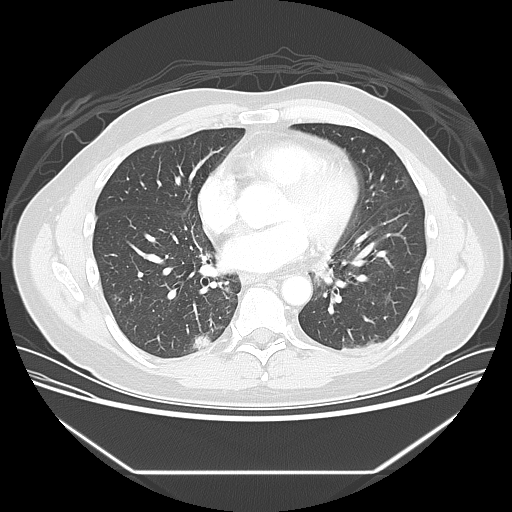
Axial slice 69 of 133 of a chest CT (slice 1 is the lowest), reconstructed with the LUNG kernel at 120 kVp; 2.50 mm slice thickness and 400 mm image width.
Pulmonary nodule, outlined by three of the four readers. Box on this slice left=192, top=332, right=212, bottom=351, the union of the readers' outlines on this slice; longest diameter on this slice 17.3 mm on average over the three outlines (15.8–19.3 mm). The readers' prevailing ratings and who disagreed, for the whole nodule: texture split among the readers: 3/5 (part-solid) (one), 4/5 (one), 5/5 (solid) (one); most readers (two of three) put margin at 2/5, others 4/5 (one); most readers (two of three) put sphericity at 3/5 (ovoid), others 4/5 (one); calcification absent, all three readers agreeing; internal structure soft tissue from all three readers; subtlety 4/5 by two of three readers; the rest gave 5/5 (one); malignancy likelihood 4/5 by two of three readers; the rest gave 3/5 (one). Scale key (1–5): texture non-solid→solid, margin indistinct→circumscribed, sphericity linear→round, subtlety extremely subtle→obvious, malignancy likelihood highly unlikely→highly suspicious of cancer. Box edges are in pixels from the top-left corner of the image.